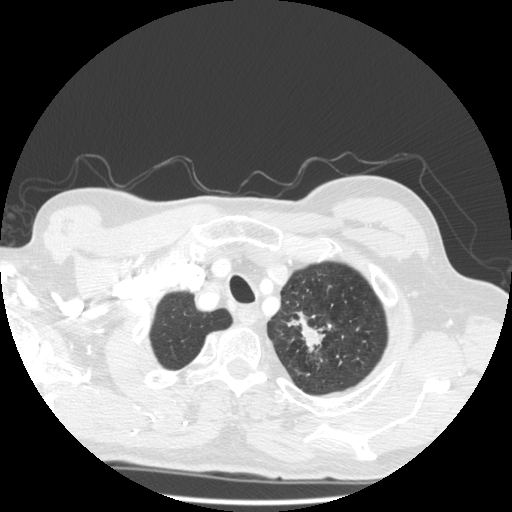
Axial chest CT slice 455 of 501 (counted from the lowest slice); tube voltage 140 kVp, convolution kernel STANDARD; slices 1.25 mm thick, image width 360 mm.
Pulmonary nodule outlined by three of the four readers; box left=286, top=311, right=326, bottom=353 (the union of the readers' outlines on this slice); longest diameter on this slice 29.1 mm on average over the three outlines (27.2–31.2 mm). Ratings, by the readers' most common answer with dissent counted, for the whole nodule: texture 5/5 (solid) by two of three readers; the rest gave 4/5 (one); margin split among the readers: 1/5 (indistinct) (one), 3/5 (one), 5/5 (circumscribed) (one); sphericity split among the readers: 2/5 (one), 3/5 (ovoid) (one), 5/5 (round) (one); calcification absent, all three readers agreeing; internal structure soft tissue from all three readers; subtlety 5/5 from all three readers; malignancy likelihood 5/5 by two of three readers; the rest gave 4/5 (one). Scale key (1–5): texture non-solid→solid, margin indistinct→circumscribed, sphericity linear→round, subtlety extremely subtle→obvious, malignancy likelihood highly unlikely→highly suspicious of cancer. Box edges are in pixels from the top-left corner of the image.